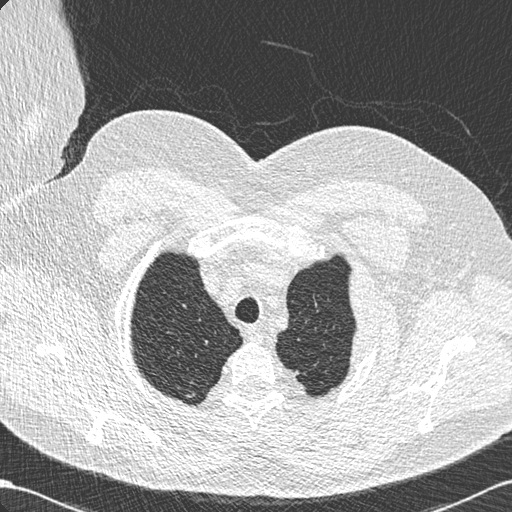
Axial chest CT slice 539 of 636 (counted from the lowest slice); 0.60 mm thick, image width 353 mm. Pulmonary nodule outlined by one of the four readers; box left=185, top=394, right=193, bottom=400 (that reader's outline on this slice); longest diameter on this slice 6.2 mm. Ratings by that reader, for the whole nodule: texture 4/5; margin 5/5 (circumscribed); sphericity 3/5 (ovoid); calcification absent; internal structure soft tissue; subtlety 5/5; malignancy likelihood 3/5. Scale key (1–5): texture non-solid→solid, margin indistinct→circumscribed, sphericity linear→round, subtlety extremely subtle→obvious, malignancy likelihood highly unlikely→highly suspicious of cancer. Box edges are in pixels from the top-left corner of the image.
Tube voltage 120 kVp; convolution kernel B30f.